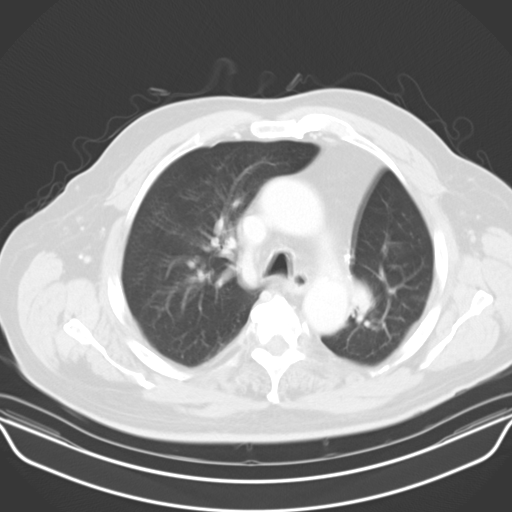
Chest CT, axial plane, 130 kVp, kernel B30s. Slice 47/65 from the bottom of the scan; thickness 5.00 mm; image width 396 mm.
None of the four readers outlined a nodule of 3 mm or more on this slice.